Axial slice 220 of 483 of a chest CT (slice 1 is the lowest), reconstructed with the B30f kernel at 120 kVp; 0.75 mm slice thickness and 334 mm image width.
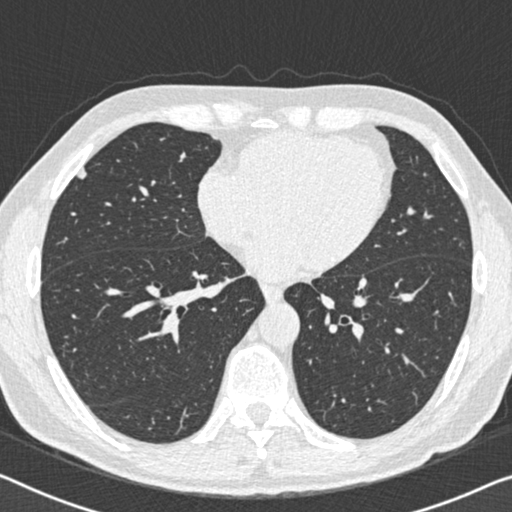
Pulmonary nodule, outlined by all four readers. Box on this slice left=76, top=167, right=88, bottom=180, the union of the readers' outlines on this slice; median longest diameter on this slice 7.9 mm (readers' outlines 7.6–8.3 mm). Median ratings and the readers' spread, for the whole nodule: texture 5/5 (solid) at the median of four readers, spread 4/5 to 5/5 (solid); margin 5/5 (circumscribed) at the median of four readers, spread 4/5 to 5/5 (circumscribed); sphericity 4/5 at the median of four readers, spread 3/5 (ovoid) to 5/5 (round); calcification absent from all four readers; internal structure soft tissue from all four readers; subtlety 5/5 at the median of four readers, spread 3–5; malignancy likelihood 2.5/5 at the median of four readers, spread 2–4. Scale key (1–5): texture non-solid→solid, margin indistinct→circumscribed, sphericity linear→round, subtlety extremely subtle→obvious, malignancy likelihood highly unlikely→highly suspicious of cancer. Box edges are in pixels from the top-left corner of the image.